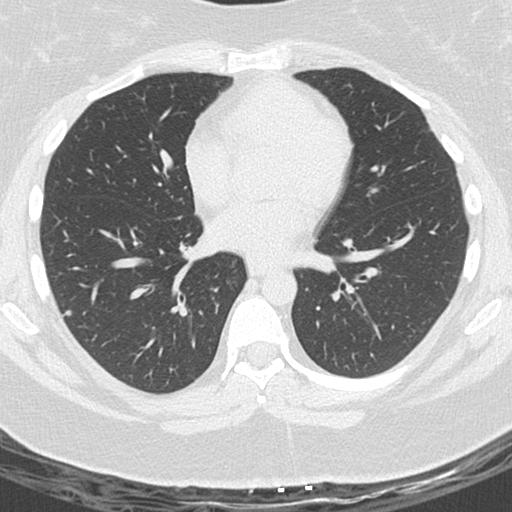
Axial chest CT slice 121 of 250 (counted from the lowest slice); tube voltage 120 kVp, convolution kernel B45f; slices 1.00 mm thick, image width 290 mm.
Pulmonary nodule, outlined by three of the four readers. Box on this slice left=65, top=310, right=72, bottom=316, the union of the readers' outlines on this slice; longest diameter on this slice 4.4 mm on average over the three outlines (4.3–4.6 mm). Ratings, by the readers' most common answer with dissent counted, for the whole nodule: most readers (two of three) put texture at 5/5 (solid), others 4/5 (one); margin 4/5 by two of three readers; the rest gave 3/5 (one); most readers (two of three) put sphericity at 4/5, others 5/5 (round) (one); calcification absent from all three readers; internal structure soft tissue, all three readers agreeing; subtlety split among the readers: 2/5 (one), 3/5 (one), 4/5 (one); most readers (two of three) put malignancy likelihood at 3/5, others 4/5 (one). Scale key (1–5): texture non-solid→solid, margin indistinct→circumscribed, sphericity linear→round, subtlety extremely subtle→obvious, malignancy likelihood highly unlikely→highly suspicious of cancer. Box edges are in pixels from the top-left corner of the image.